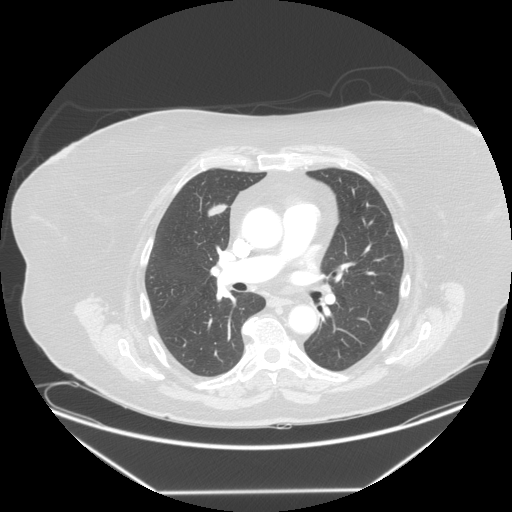
One axial slice (82 of 139, counting up from the lowest) of a chest CT acquired at 120 kVp with the STANDARD kernel; the image is 460 mm wide and the slice is 2.50 mm thick.
Pulmonary nodule, outlined by three of the four readers. Box on this slice left=208, top=204, right=228, bottom=217, the union of the readers' outlines on this slice; longest diameter on this slice 19.7 mm on average over the three outlines (19.0–20.1 mm). Ratings, by the readers' most common answer with dissent counted, for the whole nodule: texture 5/5 (solid), all three readers agreeing; most readers (two of three) put margin at 5/5 (circumscribed), others 4/5 (one); sphericity split among the readers: 3/5 (ovoid) (one), 4/5 (one), 5/5 (round) (one); calcification absent from all three readers; internal structure soft tissue, all three readers agreeing; subtlety 5/5, all three readers agreeing; most readers (two of three) put malignancy likelihood at 3/5, others 5/5 (one). Scale key (1–5): texture non-solid→solid, margin indistinct→circumscribed, sphericity linear→round, subtlety extremely subtle→obvious, malignancy likelihood highly unlikely→highly suspicious of cancer. Box edges are in pixels from the top-left corner of the image.